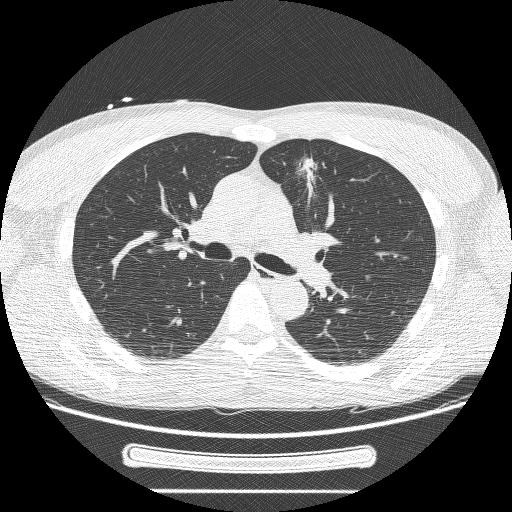
Chest CT, axial plane, 120 kVp, kernel BONE. Slice 151/244 from the bottom of the scan; thickness 1.25 mm; image width 373 mm.
Pulmonary nodule, outlined by three of the four readers. Box on this slice left=295, top=154, right=319, bottom=189, the union of the readers' outlines on this slice; longest diameter on this slice 19.6 mm on average over the three outlines (16.4–25.8 mm). Ratings, by the readers' most common answer with dissent counted, for the whole nodule: texture 5/5 (solid) by two of three readers; the rest gave 3/5 (part-solid) (one); margin split among the readers: 1/5 (indistinct) (one), 2/5 (one), 3/5 (one); sphericity split among the readers: 2/5 (one), 3/5 (ovoid) (one), 4/5 (one); calcification absent from all three readers; internal structure soft tissue from all three readers; subtlety 5/5, all three readers agreeing; most readers (two of three) put malignancy likelihood at 5/5, others 3/5 (one). Scale key (1–5): texture non-solid→solid, margin indistinct→circumscribed, sphericity linear→round, subtlety extremely subtle→obvious, malignancy likelihood highly unlikely→highly suspicious of cancer. Box edges are in pixels from the top-left corner of the image.